Axial slice 66 of 104 of a chest CT (slice 1 is the lowest), reconstructed with the FC01 kernel at 135 kVp; 3.00 mm slice thickness and 379 mm image width.
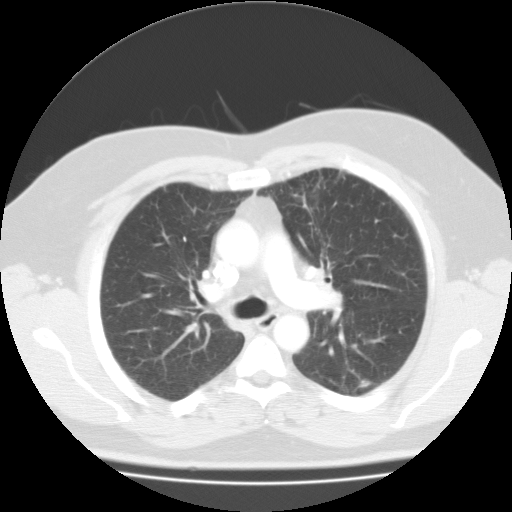
Pulmonary nodule outlined by three of the four readers; box left=357, top=378, right=374, bottom=389 (the union of the readers' outlines on this slice); longest diameter on this slice 11.8 mm on average over the three outlines (11.0–12.3 mm). Ratings, by the readers' most common answer with dissent counted, for the whole nodule: texture split among the readers: 3/5 (part-solid) (one), 4/5 (one), 5/5 (solid) (one); margin split among the readers: 1/5 (indistinct) (one), 2/5 (one), 3/5 (one); sphericity 3/5 (ovoid) by two of three readers; the rest gave 5/5 (round) (one); calcification absent from all three readers; internal structure soft tissue from all three readers; subtlety 4/5 by two of three readers; the rest gave 5/5 (one); malignancy likelihood 5/5 by two of three readers; the rest gave 4/5 (one). Scale key (1–5): texture non-solid→solid, margin indistinct→circumscribed, sphericity linear→round, subtlety extremely subtle→obvious, malignancy likelihood highly unlikely→highly suspicious of cancer. Box edges are in pixels from the top-left corner of the image.